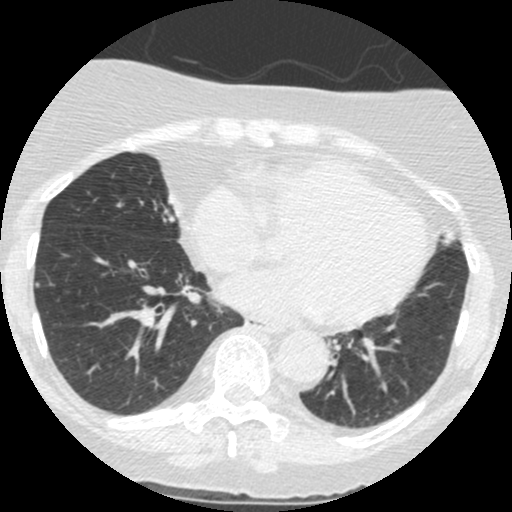
Axial slice 144 of 426 of a chest CT (slice 1 is the lowest), reconstructed with the STANDARD kernel at 120 kVp; 1.25 mm slice thickness and 280 mm image width.
Pulmonary nodule, outlined by one of the four readers. Box on this slice left=35, top=282, right=40, bottom=288, that reader's outline on this slice; longest diameter on this slice 3.9 mm. That reader's ratings, for the whole nodule: texture 5/5 (solid); margin 5/5 (circumscribed); sphericity 4/5; calcification absent; internal structure soft tissue; subtlety 3/5; malignancy likelihood 2/5. Scale key (1–5): texture non-solid→solid, margin indistinct→circumscribed, sphericity linear→round, subtlety extremely subtle→obvious, malignancy likelihood highly unlikely→highly suspicious of cancer. Box edges are in pixels from the top-left corner of the image.